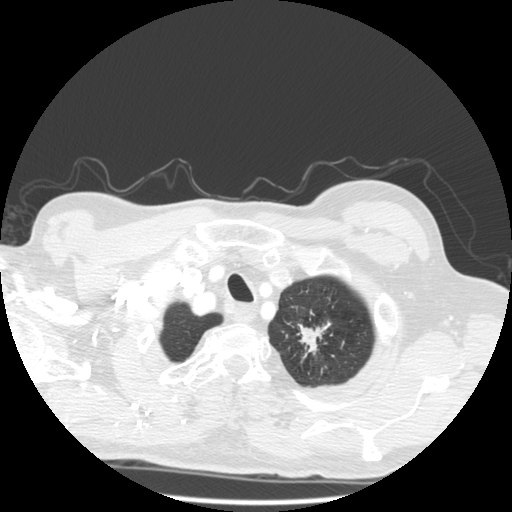
Axial slice 463 of 501 of a chest CT (slice 1 is the lowest), reconstructed with the STANDARD kernel at 140 kVp; 1.25 mm slice thickness and 360 mm image width.
Pulmonary nodule, outlined by three of the four readers. Box on this slice left=297, top=321, right=332, bottom=359, the union of the readers' outlines on this slice; the three outlines give a longest diameter on this slice between 19.3 and 32.9 mm. Ratings across the readers, for the whole nodule: texture from 4/5 to 5/5 (solid) across the three readers; margin from 1/5 (indistinct) to 5/5 (circumscribed) across the three readers; sphericity from 2/5 to 5/5 (round) across the three readers; calcification absent from all three readers; internal structure soft tissue, all three readers agreeing; subtlety 5/5, all three readers agreeing; malignancy likelihood 4–5/5 (the readers disagree). Scale key (1–5): texture non-solid→solid, margin indistinct→circumscribed, sphericity linear→round, subtlety extremely subtle→obvious, malignancy likelihood highly unlikely→highly suspicious of cancer. Box edges are in pixels from the top-left corner of the image.